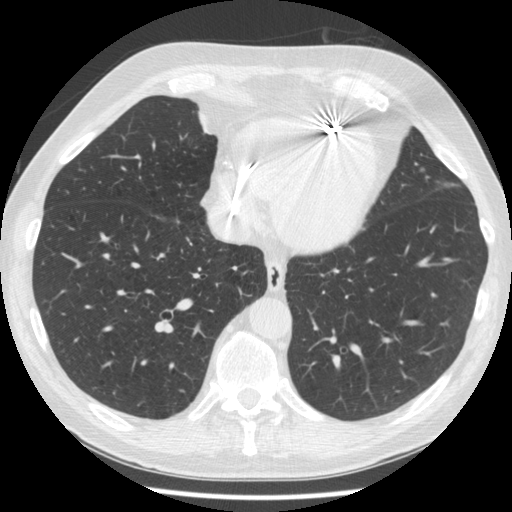
This is axial slice 64 of 179 (slice 1 is the lowest) of a chest CT; the image is 350 mm wide and the slice is 2.50 mm thick. Pulmonary nodule, outlined by two of the four readers. Box on this slice left=418, top=166, right=425, bottom=173, the union of the readers' outlines on this slice; median longest diameter on this slice 5.1 mm (readers' outlines 5.0–5.2 mm). Ratings, median across the readers with their spread, for the whole nodule: texture 5/5 (solid), both readers agreeing; margin 5/5 (circumscribed) from both readers; sphericity 5/5 (round), both readers agreeing; calcification absent from both readers; internal structure soft tissue, both readers agreeing; subtlety 4.5/5 at the median of two readers, spread 4–5; malignancy likelihood 2/5 at the median of two readers, spread 1–3. Scale key (1–5): texture non-solid→solid, margin indistinct→circumscribed, sphericity linear→round, subtlety extremely subtle→obvious, malignancy likelihood highly unlikely→highly suspicious of cancer. Box edges are in pixels from the top-left corner of the image.
Scan settings: 120 kVp, STANDARD reconstruction kernel.